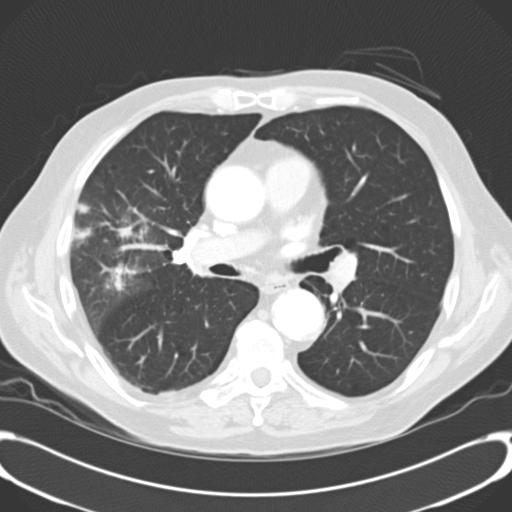
Axial chest CT slice 145 of 246 (counted from the lowest slice); tube voltage 120 kVp, convolution kernel B30f; slices 3.00 mm thick, image width 379 mm.
This slice carries no reader outline of a nodule 3 mm or larger.